Chest CT, axial plane, 120 kVp, kernel B30f. Slice 314/376 from the bottom of the scan; thickness 0.75 mm; image width 236 mm.
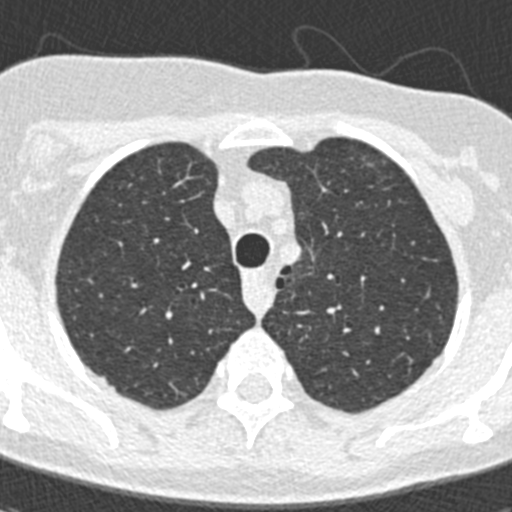
Pulmonary nodule at left=101, top=376, right=106, bottom=380 (box = that reader's outline on this slice), outlined by one of the four readers; longest diameter on this slice 2.6 mm. That reader's ratings, for the whole nodule: texture 5/5 (solid); margin 4/5; sphericity 3/5 (ovoid); calcification absent; internal structure soft tissue; subtlety 5/5; malignancy likelihood 3/5. Scale key (1–5): texture non-solid→solid, margin indistinct→circumscribed, sphericity linear→round, subtlety extremely subtle→obvious, malignancy likelihood highly unlikely→highly suspicious of cancer. Box edges are in pixels from the top-left corner of the image.